Axial chest CT slice 379 of 465 (counted from the lowest slice); tube voltage 120 kVp, convolution kernel STANDARD; slices 1.25 mm thick, image width 360 mm.
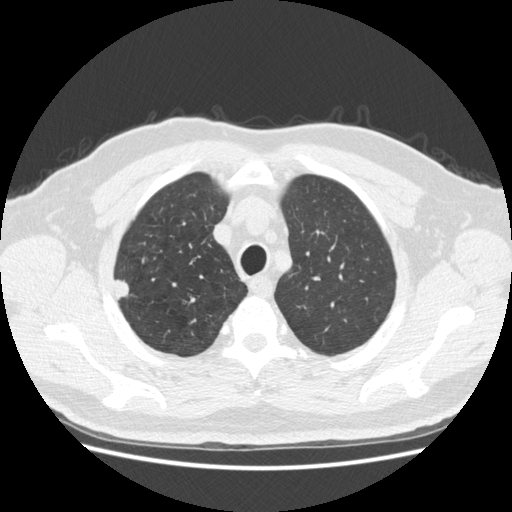
Pulmonary nodule at left=111, top=278, right=130, bottom=300 (box = the union of the readers' outlines on this slice), outlined by all four readers; the four outlines give a longest diameter on this slice between 12.5 and 16.5 mm. The readers' ratings, as ranges where they differ, for the whole nodule: texture 5/5 (solid) from all four readers; margin from 4/5 to 5/5 (circumscribed) across the four readers; sphericity from 3/5 (ovoid) to 5/5 (round) across the four readers; calcification absent, all four readers agreeing; internal structure soft tissue from all four readers; subtlety from 4/5 to 5/5 across the four readers; malignancy likelihood 2–5/5 (the readers disagree). Scale key (1–5): texture non-solid→solid, margin indistinct→circumscribed, sphericity linear→round, subtlety extremely subtle→obvious, malignancy likelihood highly unlikely→highly suspicious of cancer. Box edges are in pixels from the top-left corner of the image.